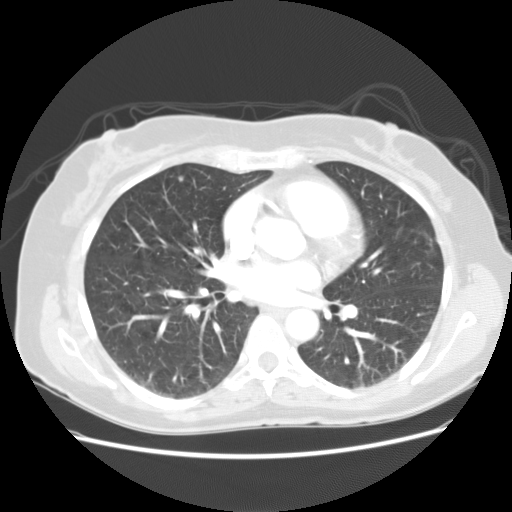
One axial slice (61 of 113, counting up from the lowest) of a chest CT acquired at 120 kVp with the STANDARD kernel; the image is 360 mm wide and the slice is 2.50 mm thick.
Pulmonary nodule at left=178, top=176, right=184, bottom=182 (box = the union of the readers' outlines on this slice), outlined by two of the four readers; longest diameter on this slice 4.6 mm on average over the two outlines (4.5–4.7 mm). Ratings, by the readers' most common answer with dissent counted, for the whole nodule: texture 5/5 (solid) from both readers; margin 3/5, both readers agreeing; sphericity split among the readers: 4/5 (one), 5/5 (round) (one); calcification absent, both readers agreeing; internal structure soft tissue, both readers agreeing; subtlety split among the readers: 3/5 (one), 4/5 (one); malignancy likelihood 3/5, both readers agreeing. Scale key (1–5): texture non-solid→solid, margin indistinct→circumscribed, sphericity linear→round, subtlety extremely subtle→obvious, malignancy likelihood highly unlikely→highly suspicious of cancer. Box edges are in pixels from the top-left corner of the image.